One axial slice (412 of 481, counting up from the lowest) of a chest CT acquired at 120 kVp with the STANDARD kernel; the image is 380 mm wide and the slice is 1.25 mm thick.
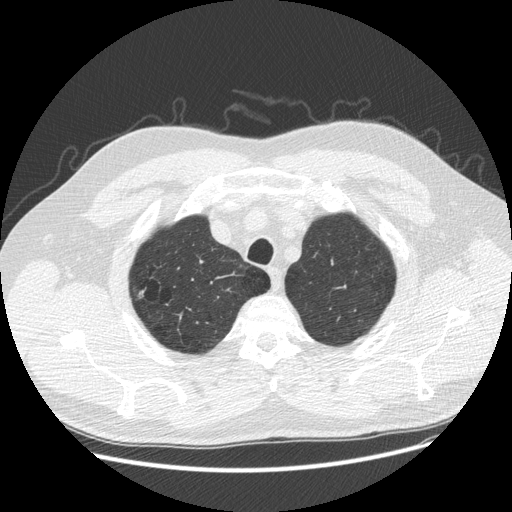
Pulmonary nodule, outlined by two of the four readers. Box on this slice left=132, top=286, right=144, bottom=299, the union of the readers' outlines on this slice; longest diameter on this slice 7.0–8.9 mm across the two outlines. The readers' ratings, as ranges where they differ, for the whole nodule: texture 1/5 (non-solid) from both readers; margin from 1/5 (indistinct) to 2/5 across the two readers; sphericity from 3/5 (ovoid) to 5/5 (round) across the two readers; calcification absent, both readers agreeing; internal structure soft tissue, both readers agreeing; subtlety rated between 1 and 2 out of 5 by the two readers; malignancy likelihood rated between 2 and 4 out of 5 by the two readers. Scale key (1–5): texture non-solid→solid, margin indistinct→circumscribed, sphericity linear→round, subtlety extremely subtle→obvious, malignancy likelihood highly unlikely→highly suspicious of cancer. Box edges are in pixels from the top-left corner of the image.